One axial slice (389 of 557, counting up from the lowest) of a chest CT acquired at 120 kVp with the STANDARD kernel; the image is 360 mm wide and the slice is 1.25 mm thick.
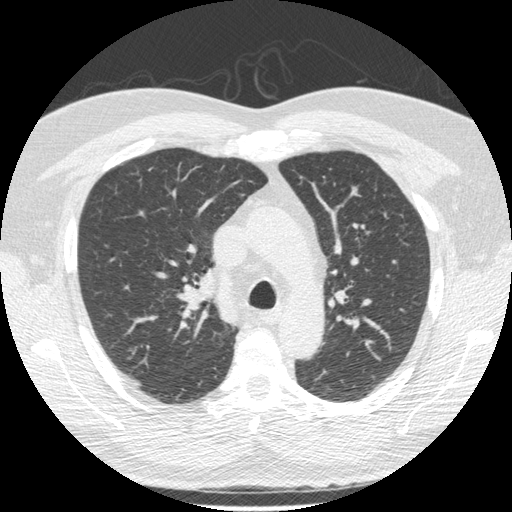
Pulmonary nodule, outlined by one of the four readers. Box on this slice left=352, top=187, right=357, bottom=192, that reader's outline on this slice; longest diameter on this slice 4.5 mm. Ratings by that reader, for the whole nodule: texture 1/5 (non-solid); margin 3/5; sphericity 3/5 (ovoid); calcification absent; internal structure soft tissue; subtlety 2/5; malignancy likelihood 3/5. Scale key (1–5): texture non-solid→solid, margin indistinct→circumscribed, sphericity linear→round, subtlety extremely subtle→obvious, malignancy likelihood highly unlikely→highly suspicious of cancer. Box edges are in pixels from the top-left corner of the image.